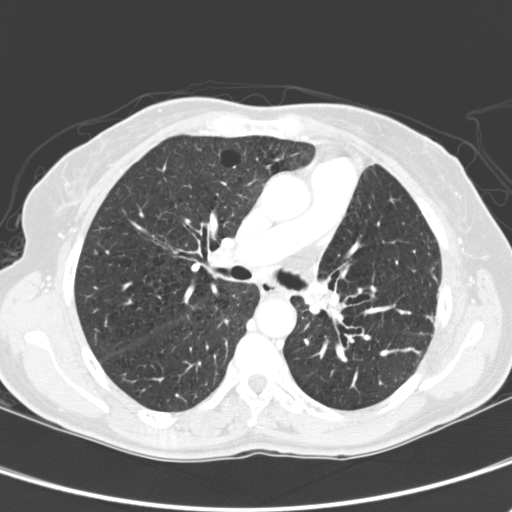
Axial chest CT slice 150 of 280 (counted from the lowest slice); tube voltage 120 kVp, convolution kernel D; slices 2.00 mm thick, image width 314 mm.
None of the four readers outlined a nodule of 3 mm or more on this slice.